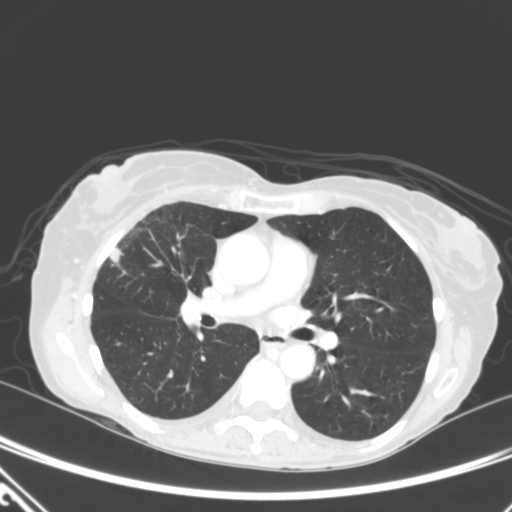
Slice 186/320 of a chest CT, counting up from the lowest; image width 339 mm, slice thickness 2.00 mm. Pulmonary nodule, outlined by all four readers. Box on this slice left=109, top=246, right=123, bottom=265, the union of the readers' outlines on this slice; median longest diameter on this slice 10.1 mm (readers' outlines 8.2–12.6 mm). Ratings, median across the readers with their spread, for the whole nodule: texture 5/5 (solid) from all four readers; margin 4/5 at the median of four readers, spread 3/5 to 5/5 (circumscribed); sphericity 3.5/5 at the median of four readers, spread 3/5 (ovoid) to 5/5 (round); calcification absent from all four readers; internal structure soft tissue from all four readers; subtlety 5/5 from all four readers; malignancy likelihood 4.5/5 at the median of four readers, spread 2–5. Scale key (1–5): texture non-solid→solid, margin indistinct→circumscribed, sphericity linear→round, subtlety extremely subtle→obvious, malignancy likelihood highly unlikely→highly suspicious of cancer. Box edges are in pixels from the top-left corner of the image.
Acquired at 120 kVp and reconstructed with the B kernel.